Chest CT, axial plane, 120 kVp, kernel B30f. Slice 229/441 from the bottom of the scan; thickness 0.75 mm; image width 266 mm.
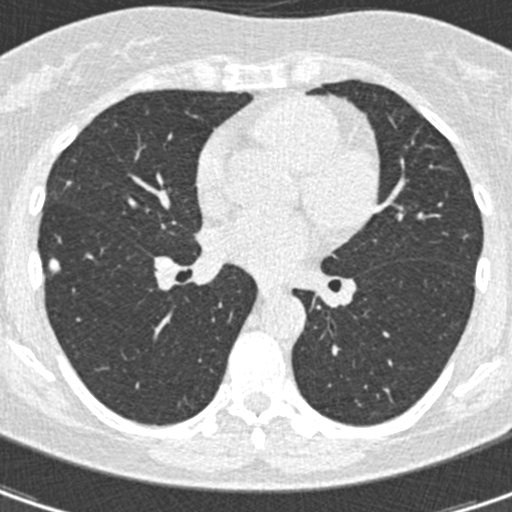
Pulmonary nodule at left=48, top=258, right=61, bottom=274 (box = the union of the readers' outlines on this slice), outlined by three of the four readers; longest diameter on this slice 8.2–8.6 mm across the three outlines. The readers' ratings, as ranges where they differ, for the whole nodule: texture from 4/5 to 5/5 (solid) across the three readers; margin from 4/5 to 5/5 (circumscribed) across the three readers; sphericity from 4/5 to 5/5 (round) across the three readers; calcification: absent (two), solid calcification (one); internal structure soft tissue from all three readers; subtlety from 4/5 to 5/5 across the three readers; malignancy likelihood 1–3/5 (the readers disagree). Scale key (1–5): texture non-solid→solid, margin indistinct→circumscribed, sphericity linear→round, subtlety extremely subtle→obvious, malignancy likelihood highly unlikely→highly suspicious of cancer. Box edges are in pixels from the top-left corner of the image.